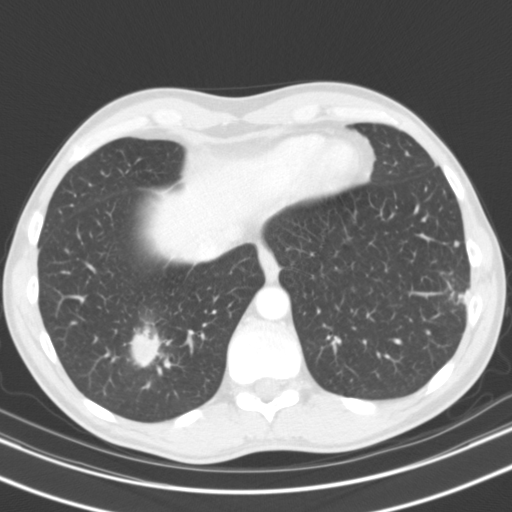
Axial chest CT slice 34 of 119 (counted from the lowest slice); 3.00 mm thick, image width 333 mm. Three pulmonary nodules on this slice, listed from the image's left to its right. (1) Pulmonary nodule, outlined by all four readers. Box on this slice left=129, top=323, right=161, bottom=368, the union of the readers' outlines on this slice; longest diameter on this slice 27.8 mm on average over the four outlines (25.3–30.1 mm). Ratings, by the readers' most common answer with dissent counted, for the whole nodule: texture 5/5 (solid) by three of four readers; the rest gave 4/5 (one); margin 4/5 by two of four readers; the rest gave 2/5 (one), 3/5 (one); sphericity 5/5 (round), all four readers agreeing; calcification absent, all four readers agreeing; internal structure soft tissue from all four readers; subtlety 5/5, all four readers agreeing; malignancy likelihood 5/5 by two of four readers; the rest gave 2/5 (one), 4/5 (one). (2) Pulmonary nodule at left=452, top=240, right=460, bottom=247 (box = the union of the readers' outlines on this slice), outlined by two of the four readers; longest diameter on this slice 5.2 mm on average over the two outlines (4.4–6.0 mm). The readers' prevailing ratings and who disagreed, for the whole nodule: texture split among the readers: 4/5 (one), 5/5 (solid) (one); margin 4/5, both readers agreeing; sphericity split among the readers: 3/5 (ovoid) (one), 5/5 (round) (one); calcification absent, both readers agreeing; internal structure soft tissue from both readers; subtlety split among the readers: 2/5 (one), 4/5 (one); malignancy likelihood 3/5, both readers agreeing. (3) Pulmonary nodule at left=460, top=289, right=471, bottom=305 (box = the union of the readers' outlines on this slice), outlined by all four readers; longest diameter on this slice 9.0 mm on average over the four outlines (8.0–10.3 mm). Ratings, by the readers' most common answer with dissent counted, for the whole nodule: texture split among the readers: 4/5 (two), 5/5 (solid) (two); margin 4/5 by three of four readers; the rest gave 2/5 (one); sphericity 3/5 (ovoid) by two of four readers; the rest gave 4/5 (one), 5/5 (round) (one); calcification absent from all four readers; internal structure soft tissue, all four readers agreeing; most readers (three of four) put subtlety at 5/5, others 4/5 (one); malignancy likelihood split among the readers: 2/5 (one), 3/5 (one), 4/5 (one), 5/5 (one). Scale key (1–5): texture non-solid→solid, margin indistinct→circumscribed, sphericity linear→round, subtlety extremely subtle→obvious, malignancy likelihood highly unlikely→highly suspicious of cancer. Box edges are in pixels from the top-left corner of the image.
Scan settings: 130 kVp, B31s reconstruction kernel.